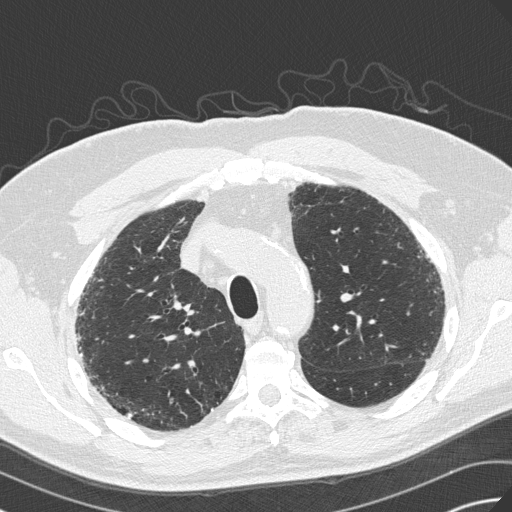
Axial chest CT slice 242 of 330 (counted from the lowest slice); tube voltage 120 kVp, convolution kernel B45f; slices 1.00 mm thick, image width 350 mm.
Pulmonary nodule at left=126, top=413, right=134, bottom=418 (box = the one reader's outline on this slice), outlined by two of the four readers, one of them on this slice; longest diameter on this slice 5.8 mm. The readers' ratings, as ranges where they differ, for the whole nodule: texture 5/5 (solid), both readers agreeing; margin 5/5 (circumscribed), both readers agreeing; sphericity 5/5 (round), both readers agreeing; calcification solid calcification, both readers agreeing; internal structure soft tissue from both readers; subtlety 4–5/5 (the readers disagree); malignancy likelihood 1/5, both readers agreeing. Scale key (1–5): texture non-solid→solid, margin indistinct→circumscribed, sphericity linear→round, subtlety extremely subtle→obvious, malignancy likelihood highly unlikely→highly suspicious of cancer. Box edges are in pixels from the top-left corner of the image.